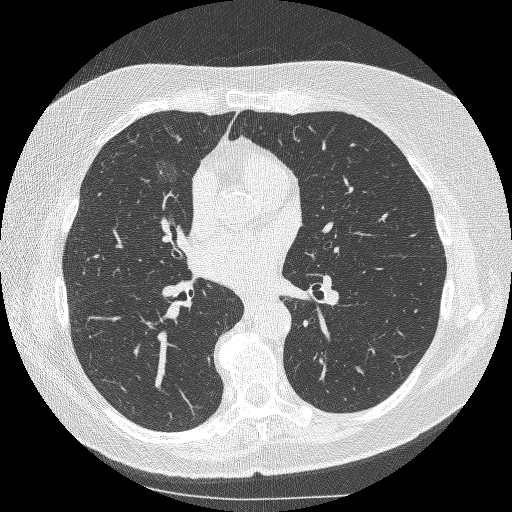
One axial slice (148 of 253, counting up from the lowest) of a chest CT acquired at 120 kVp with the BONE kernel; the image is 320 mm wide and the slice is 1.25 mm thick.
Pulmonary nodule outlined by two of the four readers; box left=154, top=160, right=177, bottom=182 (the union of the readers' outlines on this slice); longest diameter on this slice 15.6–17.3 mm across the two outlines. Ratings across the readers, for the whole nodule: texture 1/5 (non-solid), both readers agreeing; margin 1/5 (indistinct) from both readers; sphericity from 3/5 (ovoid) to 4/5 across the two readers; calcification absent from both readers; internal structure soft tissue, both readers agreeing; subtlety from 1/5 to 3/5 across the two readers; malignancy likelihood 3–4/5 (the readers disagree). Scale key (1–5): texture non-solid→solid, margin indistinct→circumscribed, sphericity linear→round, subtlety extremely subtle→obvious, malignancy likelihood highly unlikely→highly suspicious of cancer. Box edges are in pixels from the top-left corner of the image.